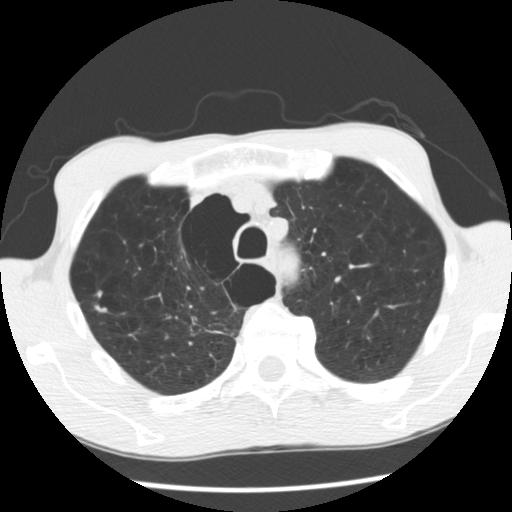
Axial slice 230 of 292 of a chest CT (slice 1 is the lowest), reconstructed with the STANDARD kernel at 120 kVp; 2.50 mm slice thickness and 330 mm image width.
Two pulmonary nodules on this slice, listed from the image's left to its right. (1) Pulmonary nodule at left=96, top=290, right=103, bottom=298 (box = that reader's outline on this slice), outlined by one of the four readers; longest diameter on this slice 6.4 mm. That reader's ratings, for the whole nodule: texture 5/5 (solid); margin 4/5; sphericity 4/5; calcification absent; internal structure soft tissue; subtlety 2/5; malignancy likelihood 2/5. (2) Pulmonary nodule at left=94, top=304, right=107, bottom=312 (box = the union of the readers' outlines on this slice), outlined by two of the four readers; longest diameter on this slice 8.2 mm on average over the two outlines (7.2–9.2 mm). The readers' prevailing ratings and who disagreed, for the whole nodule: texture 4/5 from both readers; margin 4/5 from both readers; sphericity split among the readers: 2/5 (one), 4/5 (one); calcification absent from both readers; internal structure soft tissue, both readers agreeing; subtlety 3/5 from both readers; malignancy likelihood split among the readers: 2/5 (one), 3/5 (one). Scale key (1–5): texture non-solid→solid, margin indistinct→circumscribed, sphericity linear→round, subtlety extremely subtle→obvious, malignancy likelihood highly unlikely→highly suspicious of cancer. Box edges are in pixels from the top-left corner of the image.